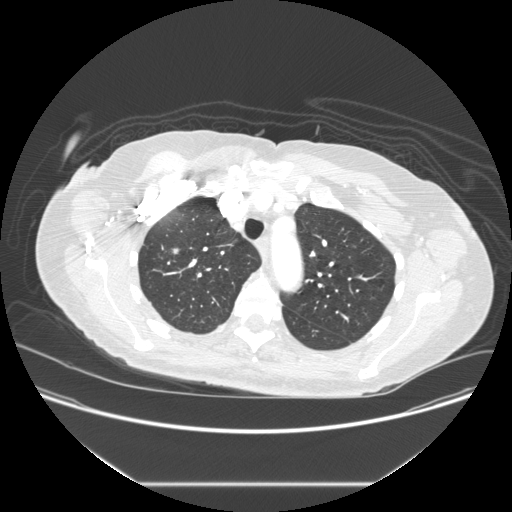
Slice 187/238 of a chest CT, counting up from the lowest; image width 400 mm, slice thickness 1.25 mm. Pulmonary nodule at left=173, top=249, right=178, bottom=253 (box = that reader's outline on this slice), outlined by one of the four readers; longest diameter on this slice 5.0 mm. Ratings by that reader, for the whole nodule: texture 5/5 (solid); margin 4/5; sphericity 4/5; calcification absent; internal structure soft tissue; subtlety 3/5; malignancy likelihood 3/5. Scale key (1–5): texture non-solid→solid, margin indistinct→circumscribed, sphericity linear→round, subtlety extremely subtle→obvious, malignancy likelihood highly unlikely→highly suspicious of cancer. Box edges are in pixels from the top-left corner of the image.
Tube voltage 120 kVp; convolution kernel STANDARD.